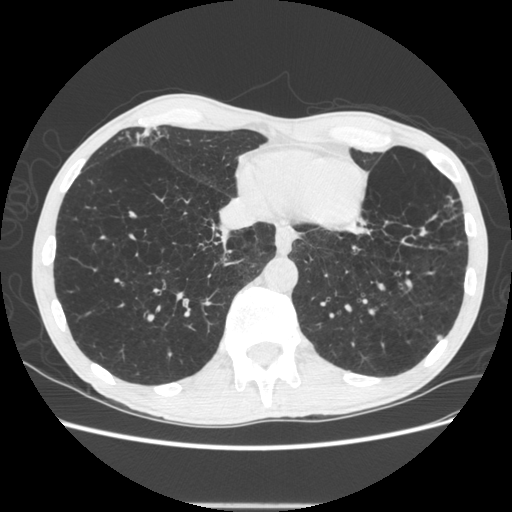
Axial chest CT slice 171 of 605 (counted from the lowest slice); tube voltage 120 kVp, convolution kernel STANDARD; slices 1.25 mm thick, image width 360 mm.
Pulmonary nodule outlined by one of the four readers; box left=437, top=336, right=442, bottom=341 (that reader's outline on this slice); longest diameter on this slice 4.5 mm. That reader's ratings, for the whole nodule: texture 5/5 (solid); margin 5/5 (circumscribed); sphericity 4/5; calcification absent; internal structure soft tissue; subtlety 3/5; malignancy likelihood 3/5. Scale key (1–5): texture non-solid→solid, margin indistinct→circumscribed, sphericity linear→round, subtlety extremely subtle→obvious, malignancy likelihood highly unlikely→highly suspicious of cancer. Box edges are in pixels from the top-left corner of the image.